Axial chest CT slice 174 of 238 (counted from the lowest slice); tube voltage 120 kVp, convolution kernel STANDARD; slices 1.25 mm thick, image width 340 mm.
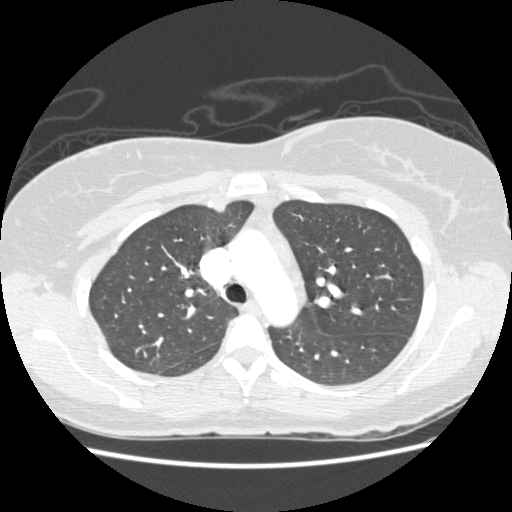
No nodule 3 mm or larger was outlined here by any reader.